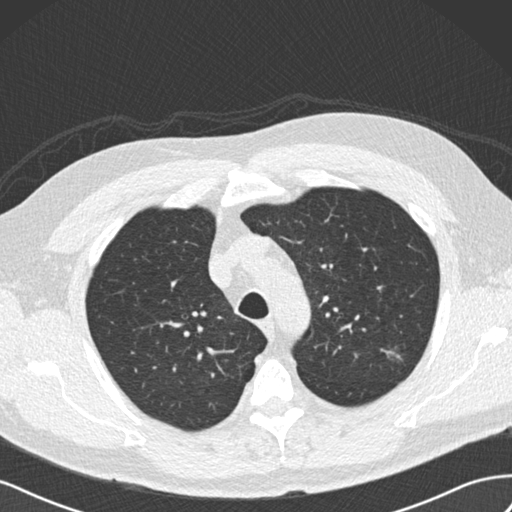
Axial slice 161 of 206 of a chest CT (slice 1 is the lowest), reconstructed with the B30f kernel at 120 kVp; 2.00 mm slice thickness and 360 mm image width.
Pulmonary nodule, outlined by three of the four readers. Box on this slice left=388, top=347, right=399, bottom=358, the union of the readers' outlines on this slice; the three outlines give a longest diameter on this slice between 2.0 and 10.0 mm. The readers' ratings, as ranges where they differ, for the whole nodule: texture from 1/5 (non-solid) to 3/5 (part-solid) across the three readers; margin from 1/5 (indistinct) to 3/5 across the three readers; sphericity 2/5, all three readers agreeing; calcification absent, all three readers agreeing; internal structure: soft tissue (two), air (one); subtlety 3–4/5 (the readers disagree); malignancy likelihood from 3/5 to 4/5 across the three readers. Scale key (1–5): texture non-solid→solid, margin indistinct→circumscribed, sphericity linear→round, subtlety extremely subtle→obvious, malignancy likelihood highly unlikely→highly suspicious of cancer. Box edges are in pixels from the top-left corner of the image.